Axial chest CT slice 60 of 107 (counted from the lowest slice); tube voltage 130 kVp, convolution kernel B31s; slices 3.00 mm thick, image width 380 mm.
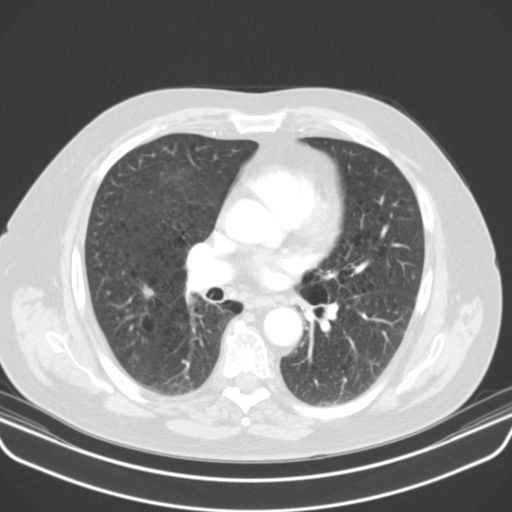
Pulmonary nodule, outlined by all four readers. Box on this slice left=141, top=284, right=155, bottom=299, the union of the readers' outlines on this slice; median longest diameter on this slice 11.3 mm (readers' outlines 10.3–11.5 mm). Ratings, median across the readers with their spread, for the whole nodule: texture 4/5 at the median of four readers, spread 3/5 (part-solid) to 5/5 (solid); margin 4/5 at the median of four readers, spread 2/5 to 4/5; sphericity 3.5/5 at the median of four readers, spread 3/5 (ovoid) to 5/5 (round); calcification absent, all four readers agreeing; internal structure soft tissue from all four readers; subtlety 5/5 from all four readers; median malignancy likelihood 3.5/5 (readers ranged 2–4). Scale key (1–5): texture non-solid→solid, margin indistinct→circumscribed, sphericity linear→round, subtlety extremely subtle→obvious, malignancy likelihood highly unlikely→highly suspicious of cancer. Box edges are in pixels from the top-left corner of the image.